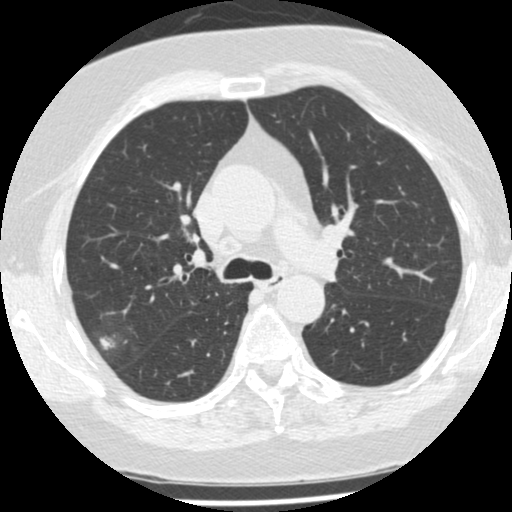
Axial chest CT slice 327 of 487 (counted from the lowest slice); tube voltage 120 kVp, convolution kernel STANDARD; slices 1.25 mm thick, image width 300 mm.
Pulmonary nodule, outlined by two of the four readers. Box on this slice left=92, top=326, right=123, bottom=362, the union of the readers' outlines on this slice; median longest diameter on this slice 16.3 mm (readers' outlines 8.2–24.4 mm). Ratings, median across the readers with their spread, for the whole nodule: texture 3/5 (part-solid) from both readers; margin 1.5/5 at the median of two readers, spread 1/5 (indistinct) to 2/5; sphericity 4/5 from both readers; calcification absent, both readers agreeing; internal structure soft tissue, both readers agreeing; subtlety 4/5 from both readers; malignancy likelihood 3.5/5 at the median of two readers, spread 3–4. Scale key (1–5): texture non-solid→solid, margin indistinct→circumscribed, sphericity linear→round, subtlety extremely subtle→obvious, malignancy likelihood highly unlikely→highly suspicious of cancer. Box edges are in pixels from the top-left corner of the image.